Axial slice 173 of 289 of a chest CT (slice 1 is the lowest), reconstructed with the STANDARD kernel at 120 kVp; 1.25 mm slice thickness and 391 mm image width.
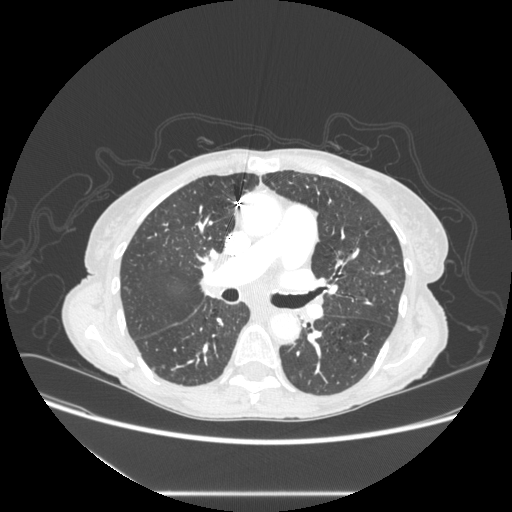
Pulmonary nodule, outlined by all four readers, one of them on this slice. Box on this slice left=203, top=343, right=208, bottom=365, the one reader's outline on this slice; longest diameter on this slice 16.9 mm. Ratings, by the readers' most common answer with dissent counted, for the whole nodule: texture split among the readers: 4/5 (two), 5/5 (solid) (two); margin 4/5, all four readers agreeing; most readers (three of four) put sphericity at 3/5 (ovoid), others 5/5 (round) (one); calcification absent from all four readers; internal structure soft tissue from all four readers; most readers (three of four) put subtlety at 5/5, others 4/5 (one); malignancy likelihood 5/5 by two of four readers; the rest gave 3/5 (one), 4/5 (one). Scale key (1–5): texture non-solid→solid, margin indistinct→circumscribed, sphericity linear→round, subtlety extremely subtle→obvious, malignancy likelihood highly unlikely→highly suspicious of cancer. Box edges are in pixels from the top-left corner of the image.